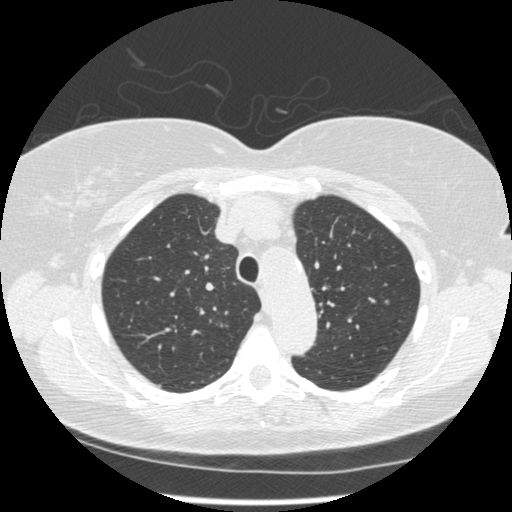
One axial slice (365 of 490, counting up from the lowest) of a chest CT acquired at 120 kVp with the STANDARD kernel; the image is 330 mm wide and the slice is 1.25 mm thick.
Pulmonary nodule outlined by two of the four readers; box left=384, top=299, right=390, bottom=305 (the union of the readers' outlines on this slice); longest diameter on this slice 4.5 mm on average over the two outlines (4.3–4.6 mm). The readers' prevailing ratings and who disagreed, for the whole nodule: texture 5/5 (solid) from both readers; margin split among the readers: 3/5 (one), 5/5 (circumscribed) (one); sphericity split among the readers: 4/5 (one), 5/5 (round) (one); calcification absent from both readers; internal structure soft tissue, both readers agreeing; subtlety split among the readers: 3/5 (one), 5/5 (one); malignancy likelihood 3/5, both readers agreeing. Scale key (1–5): texture non-solid→solid, margin indistinct→circumscribed, sphericity linear→round, subtlety extremely subtle→obvious, malignancy likelihood highly unlikely→highly suspicious of cancer. Box edges are in pixels from the top-left corner of the image.